One axial slice (180 of 290, counting up from the lowest) of a chest CT acquired at 120 kVp with the D kernel; the image is 332 mm wide and the slice is 2.00 mm thick.
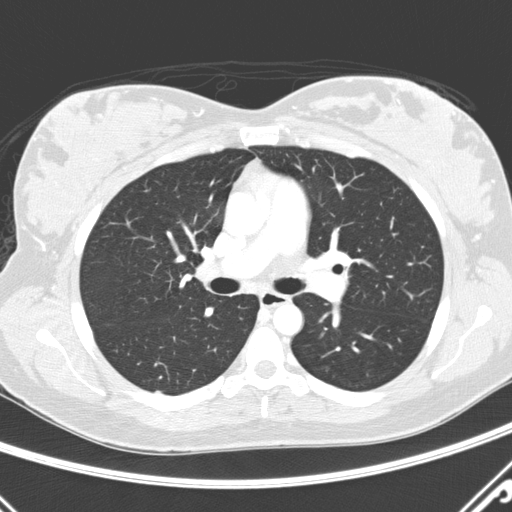
Pulmonary nodule at left=155, top=391, right=162, bottom=394 (box = that reader's outline on this slice), outlined by one of the four readers; longest diameter on this slice 4.9 mm. That reader's ratings, for the whole nodule: texture 5/5 (solid); margin 5/5 (circumscribed); sphericity 3/5 (ovoid); calcification absent; internal structure soft tissue; subtlety 5/5; malignancy likelihood 3/5. Scale key (1–5): texture non-solid→solid, margin indistinct→circumscribed, sphericity linear→round, subtlety extremely subtle→obvious, malignancy likelihood highly unlikely→highly suspicious of cancer. Box edges are in pixels from the top-left corner of the image.